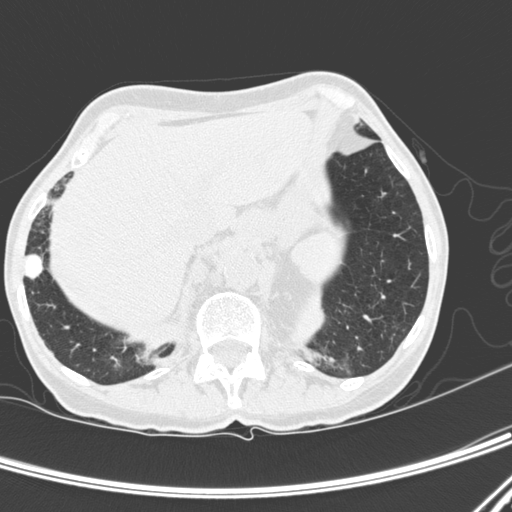
One axial slice (50 of 300, counting up from the lowest) of a chest CT acquired at 120 kVp with the D kernel; the image is 311 mm wide and the slice is 1.00 mm thick.
Pulmonary nodule at left=23, top=253, right=44, bottom=281 (box = the union of the readers' outlines on this slice), outlined by all four readers; longest diameter on this slice 16.1 mm on average over the four outlines (14.8–17.9 mm). Ratings, by the readers' most common answer with dissent counted, for the whole nodule: texture 5/5 (solid) from all four readers; margin 5/5 (circumscribed), all four readers agreeing; most readers (three of four) put sphericity at 4/5, others 5/5 (round) (one); calcification solid calcification by three of four readers, absent (one); internal structure soft tissue, all four readers agreeing; subtlety 5/5, all four readers agreeing; most readers (three of four) put malignancy likelihood at 1/5, others 4/5 (one). Scale key (1–5): texture non-solid→solid, margin indistinct→circumscribed, sphericity linear→round, subtlety extremely subtle→obvious, malignancy likelihood highly unlikely→highly suspicious of cancer. Box edges are in pixels from the top-left corner of the image.